One axial slice (115 of 133, counting up from the lowest) of a chest CT acquired at 120 kVp with the STANDARD kernel; the image is 440 mm wide and the slice is 2.50 mm thick.
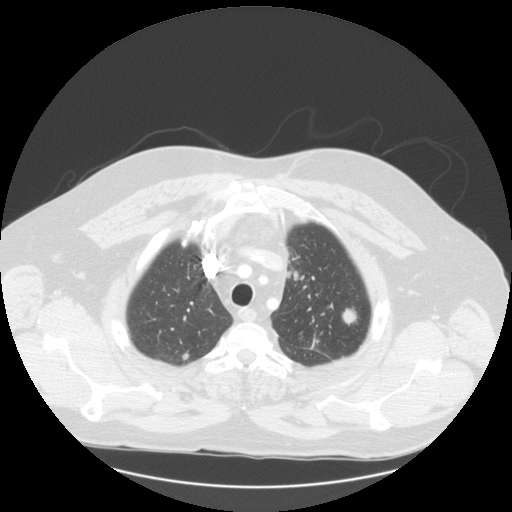
Two pulmonary nodules are outlined on this slice; from the image's left to its right: (1) Pulmonary nodule at left=182, top=351, right=190, bottom=361 (box = the union of the readers' outlines on this slice), outlined by all four readers; longest diameter on this slice 7.5 mm on average over the four outlines (6.1–8.8 mm). The readers' prevailing ratings and who disagreed, for the whole nodule: texture 5/5 (solid) from all four readers; margin split among the readers: 4/5 (two), 5/5 (circumscribed) (two); sphericity 4/5 by two of four readers; the rest gave 3/5 (ovoid) (one), 5/5 (round) (one); calcification absent from all four readers; internal structure soft tissue from all four readers; subtlety 3/5 by three of four readers; the rest gave 4/5 (one); malignancy likelihood split among the readers: 2/5 (two), 3/5 (two). (2) Pulmonary nodule at left=341, top=306, right=361, bottom=326 (box = the union of the readers' outlines on this slice), outlined by all four readers; longest diameter on this slice 17.1 mm on average over the four outlines (15.5–19.3 mm). The readers' prevailing ratings and who disagreed, for the whole nodule: texture split among the readers: 4/5 (two), 5/5 (solid) (two); margin 4/5 by two of four readers; the rest gave 3/5 (one), 5/5 (circumscribed) (one); sphericity 5/5 (round) by two of four readers; the rest gave 3/5 (ovoid) (one), 4/5 (one); calcification absent from all four readers; internal structure soft tissue from all four readers; most readers (three of four) put subtlety at 5/5, others 3/5 (one); malignancy likelihood split among the readers: 4/5 (two), 5/5 (two). Scale key (1–5): texture non-solid→solid, margin indistinct→circumscribed, sphericity linear→round, subtlety extremely subtle→obvious, malignancy likelihood highly unlikely→highly suspicious of cancer. Box edges are in pixels from the top-left corner of the image.